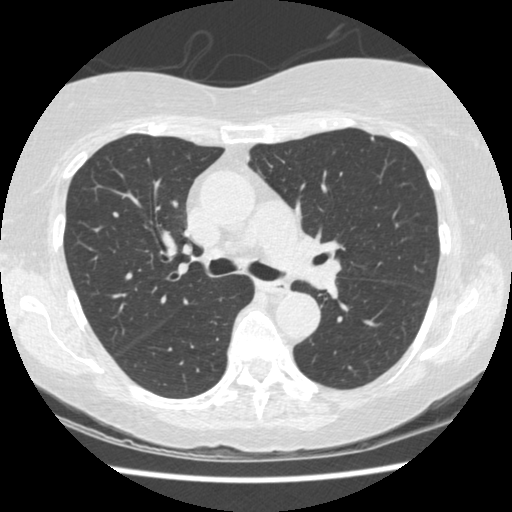
Slice 264/458 of a chest CT, counting up from the lowest; image width 320 mm, slice thickness 1.25 mm. Pulmonary nodule, outlined by two of the four readers. Box on this slice left=371, top=136, right=374, bottom=141, the union of the readers' outlines on this slice; median longest diameter on this slice 3.4 mm (readers' outlines 3.1–3.6 mm). Median ratings and the readers' spread, for the whole nodule: texture 5/5 (solid) from both readers; margin 5/5 (circumscribed) from both readers; sphericity 4.5/5 at the median of two readers, spread 4/5 to 5/5 (round); calcification solid calcification, both readers agreeing; internal structure soft tissue, both readers agreeing; median subtlety 4.5/5 (readers ranged 4–5); malignancy likelihood 1/5 from both readers. Scale key (1–5): texture non-solid→solid, margin indistinct→circumscribed, sphericity linear→round, subtlety extremely subtle→obvious, malignancy likelihood highly unlikely→highly suspicious of cancer. Box edges are in pixels from the top-left corner of the image.
Acquired at 120 kVp and reconstructed with the STANDARD kernel.